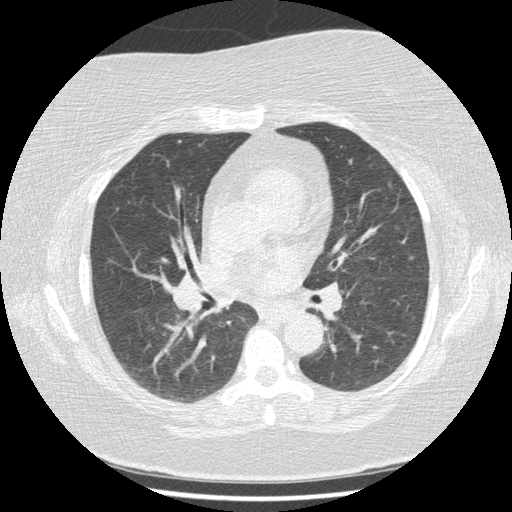
Chest CT, axial plane, 120 kVp, kernel STANDARD. Slice 239/417 from the bottom of the scan; thickness 1.25 mm; image width 360 mm.
Pulmonary nodule outlined by three of the four readers, two of them on this slice; box left=387, top=183, right=392, bottom=187 (the union of the readers' outlines on this slice); longest diameter on this slice 3.9 mm on average over the two outlines (3.8–4.0 mm). The readers' prevailing ratings and who disagreed, for the whole nodule: most readers (two of three) put texture at 5/5 (solid), others 3/5 (part-solid) (one); margin split among the readers: 2/5 (one), 3/5 (one), 4/5 (one); sphericity 4/5 from all three readers; calcification absent, all three readers agreeing; internal structure soft tissue, all three readers agreeing; most readers (two of three) put subtlety at 4/5, others 5/5 (one); most readers (two of three) put malignancy likelihood at 3/5, others 2/5 (one). Scale key (1–5): texture non-solid→solid, margin indistinct→circumscribed, sphericity linear→round, subtlety extremely subtle→obvious, malignancy likelihood highly unlikely→highly suspicious of cancer. Box edges are in pixels from the top-left corner of the image.